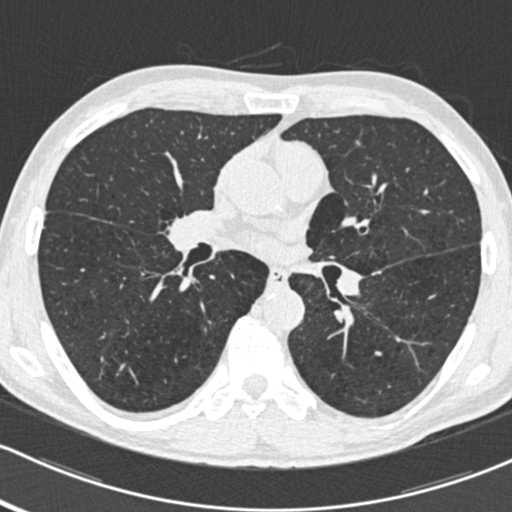
Chest CT, axial plane, 120 kVp, kernel B30f. Slice 278/483 from the bottom of the scan; thickness 0.75 mm; image width 316 mm.
Pulmonary nodule, outlined by one of the four readers. Box on this slice left=406, top=167, right=409, bottom=172, that reader's outline on this slice; longest diameter on this slice 3.3 mm. That reader's ratings, for the whole nodule: texture 5/5 (solid); margin 5/5 (circumscribed); sphericity 5/5 (round); calcification absent; internal structure soft tissue; subtlety 5/5; malignancy likelihood 2/5. Scale key (1–5): texture non-solid→solid, margin indistinct→circumscribed, sphericity linear→round, subtlety extremely subtle→obvious, malignancy likelihood highly unlikely→highly suspicious of cancer. Box edges are in pixels from the top-left corner of the image.